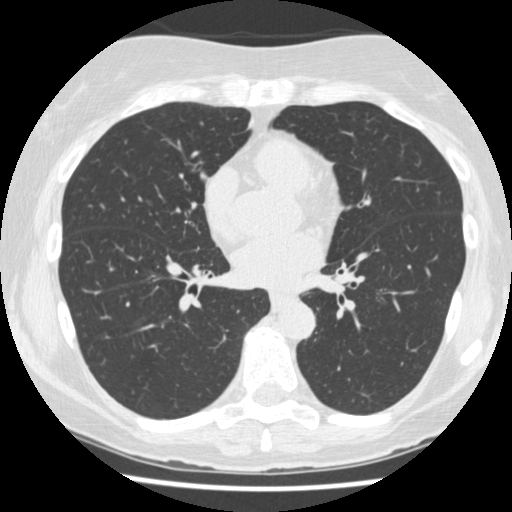
Axial slice 213 of 477 of a chest CT (slice 1 is the lowest), reconstructed with the STANDARD kernel at 120 kVp; 1.25 mm slice thickness and 320 mm image width.
No nodule 3 mm or larger was outlined here by any reader.